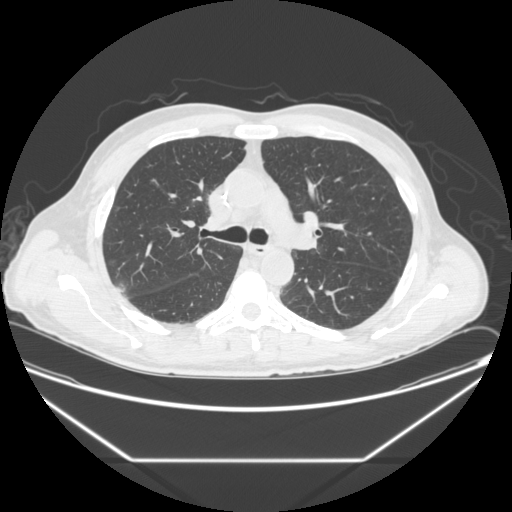
One axial slice (146 of 251, counting up from the lowest) of a chest CT acquired at 120 kVp with the STANDARD kernel; the image is 414 mm wide and the slice is 1.25 mm thick.
Pulmonary nodule at left=117, top=284, right=126, bottom=292 (box = the union of the readers' outlines on this slice), outlined by all four readers, three of them on this slice; longest diameter on this slice 5.2–8.0 mm across the three outlines. Ratings across the readers, for the whole nodule: texture 5/5 (solid), all four readers agreeing; margin from 2/5 to 5/5 (circumscribed) across the four readers; sphericity from 3/5 (ovoid) to 4/5 across the four readers; calcification absent, all four readers agreeing; internal structure soft tissue from all four readers; subtlety from 3/5 to 4/5 across the four readers; malignancy likelihood 2–3/5 (the readers disagree). Scale key (1–5): texture non-solid→solid, margin indistinct→circumscribed, sphericity linear→round, subtlety extremely subtle→obvious, malignancy likelihood highly unlikely→highly suspicious of cancer. Box edges are in pixels from the top-left corner of the image.